Axial slice 118 of 192 of a chest CT (slice 1 is the lowest), reconstructed with the B30f kernel at 120 kVp; 2.00 mm slice thickness and 340 mm image width.
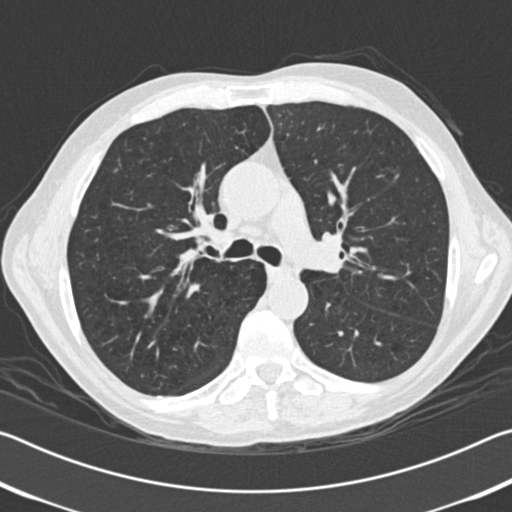
Two pulmonary nodules are outlined on this slice; from the image's left to its right: (1) Pulmonary nodule, outlined by all four readers, two of them on this slice. Box on this slice left=114, top=168, right=118, bottom=173, the union of the readers' outlines on this slice; longest diameter on this slice 3.5 mm on average over the two outlines (3.3–3.8 mm). Ratings, by the readers' most common answer with dissent counted, for the whole nodule: texture 5/5 (solid) by three of four readers; the rest gave 4/5 (one); margin split among the readers: 4/5 (two), 5/5 (circumscribed) (two); sphericity 3/5 (ovoid) by two of four readers; the rest gave 4/5 (one), 5/5 (round) (one); calcification absent, all four readers agreeing; internal structure soft tissue, all four readers agreeing; subtlety 4/5 by two of four readers; the rest gave 3/5 (one), 5/5 (one); malignancy likelihood 3/5 by two of four readers; the rest gave 2/5 (one), 4/5 (one). (2) Pulmonary nodule at left=383, top=168, right=398, bottom=175 (box = that reader's outline on this slice), outlined by one of the four readers; longest diameter on this slice 10.5 mm. Ratings by that reader, for the whole nodule: texture 1/5 (non-solid); margin 2/5; sphericity 5/5 (round); calcification absent; internal structure soft tissue; subtlety 4/5; malignancy likelihood 3/5. Scale key (1–5): texture non-solid→solid, margin indistinct→circumscribed, sphericity linear→round, subtlety extremely subtle→obvious, malignancy likelihood highly unlikely→highly suspicious of cancer. Box edges are in pixels from the top-left corner of the image.